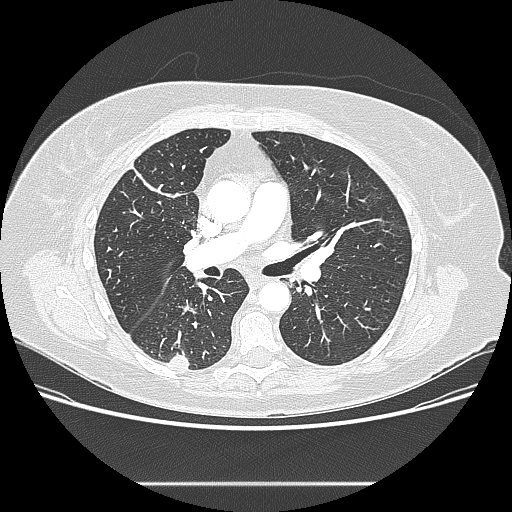
Chest CT, axial plane, 120 kVp, kernel LUNG. Slice 138/238 from the bottom of the scan; thickness 1.25 mm; image width 380 mm.
Pulmonary nodule at left=168, top=355, right=189, bottom=371 (box = the union of the readers' outlines on this slice), outlined by all four readers; median longest diameter on this slice 15.6 mm (readers' outlines 14.6–16.0 mm). Median ratings and the readers' spread, for the whole nodule: texture 5/5 (solid), all four readers agreeing; margin 5/5 (circumscribed) at the median of four readers, spread 4/5 to 5/5 (circumscribed); median sphericity 5/5 (round) (readers ranged 3/5 (ovoid) to 5/5 (round)); calcification absent, all four readers agreeing; internal structure soft tissue, all four readers agreeing; median subtlety 4.5/5 (readers ranged 3–5); median malignancy likelihood 3/5 (readers ranged 2–4). Scale key (1–5): texture non-solid→solid, margin indistinct→circumscribed, sphericity linear→round, subtlety extremely subtle→obvious, malignancy likelihood highly unlikely→highly suspicious of cancer. Box edges are in pixels from the top-left corner of the image.